Axial chest CT slice 120 of 144 (counted from the lowest slice); tube voltage 120 kVp, convolution kernel STANDARD; slices 2.50 mm thick, image width 340 mm.
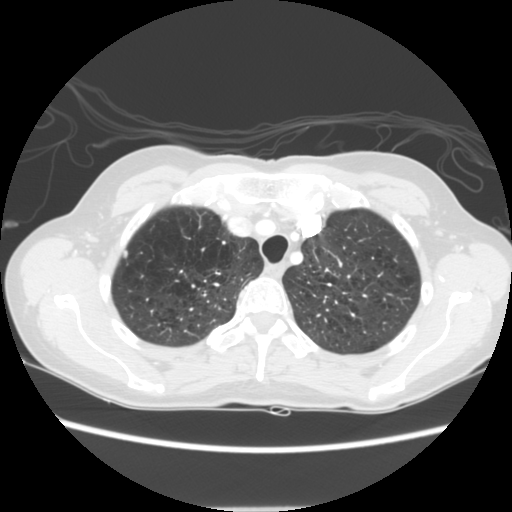
Pulmonary nodule outlined by two of the four readers; box left=122, top=249, right=128, bottom=258 (the union of the readers' outlines on this slice); median longest diameter on this slice 5.8 mm (readers' outlines 5.4–6.3 mm). Median ratings and the readers' spread, for the whole nodule: texture 5/5 (solid), both readers agreeing; median margin 4.5/5 (readers ranged 4/5 to 5/5 (circumscribed)); sphericity 2/5 at the median of two readers, spread 1/5 (linear) to 3/5 (ovoid); calcification absent from both readers; internal structure soft tissue from both readers; median subtlety 3.5/5 (readers ranged 2–5); malignancy likelihood 2/5 from both readers. Scale key (1–5): texture non-solid→solid, margin indistinct→circumscribed, sphericity linear→round, subtlety extremely subtle→obvious, malignancy likelihood highly unlikely→highly suspicious of cancer. Box edges are in pixels from the top-left corner of the image.